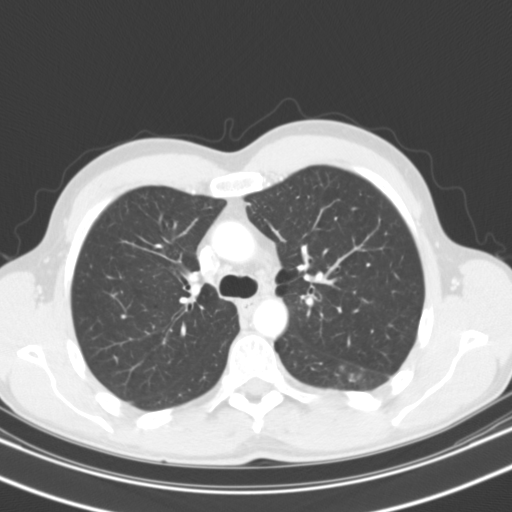
Slice 79/119 of a chest CT, counting up from the lowest; image width 333 mm, slice thickness 3.00 mm. Pulmonary nodule at left=341, top=365, right=362, bottom=383 (box = the union of the readers' outlines on this slice), outlined by all four readers, two of them on this slice; median longest diameter on this slice 12.7 mm (readers' outlines 9.9–15.4 mm). Median ratings and the readers' spread, for the whole nodule: median texture 5/5 (solid) (readers ranged 4/5 to 5/5 (solid)); margin 3.5/5 at the median of four readers, spread 1/5 (indistinct) to 4/5; median sphericity 4/5 (readers ranged 3/5 (ovoid) to 5/5 (round)); calcification absent, all four readers agreeing; internal structure: soft tissue (three), air (one); subtlety 5/5, all four readers agreeing; median malignancy likelihood 4.5/5 (readers ranged 2–5). Scale key (1–5): texture non-solid→solid, margin indistinct→circumscribed, sphericity linear→round, subtlety extremely subtle→obvious, malignancy likelihood highly unlikely→highly suspicious of cancer. Box edges are in pixels from the top-left corner of the image.
Scan settings: 130 kVp, B31s reconstruction kernel.